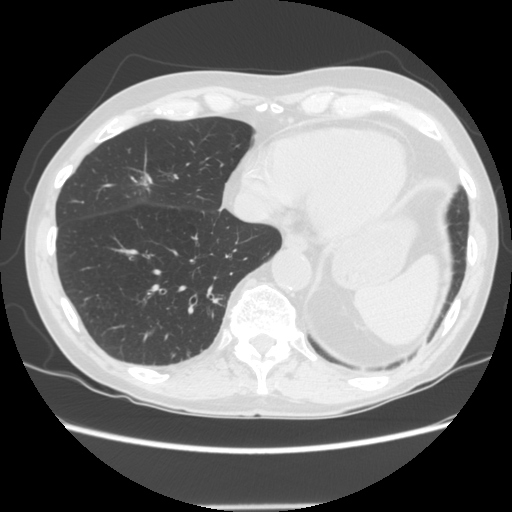
Axial chest CT slice 48 of 143 (counted from the lowest slice); tube voltage 120 kVp, convolution kernel STANDARD; slices 2.50 mm thick, image width 360 mm.
Pulmonary nodule outlined by all four readers, three of them on this slice; box left=139, top=176, right=148, bottom=185 (the union of the readers' outlines on this slice); the three outlines give a longest diameter on this slice between 5.4 and 8.0 mm. Ratings across the readers, for the whole nodule: texture from 4/5 to 5/5 (solid) across the four readers; margin from 4/5 to 5/5 (circumscribed) across the four readers; sphericity from 2/5 to 5/5 (round) across the four readers; calcification absent, all four readers agreeing; internal structure soft tissue, all four readers agreeing; subtlety 5/5, all four readers agreeing; malignancy likelihood 4–5/5 (the readers disagree). Scale key (1–5): texture non-solid→solid, margin indistinct→circumscribed, sphericity linear→round, subtlety extremely subtle→obvious, malignancy likelihood highly unlikely→highly suspicious of cancer. Box edges are in pixels from the top-left corner of the image.